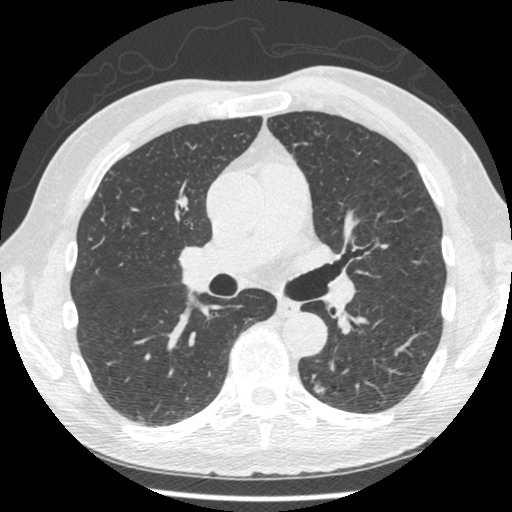
This is axial slice 266 of 481 (slice 1 is the lowest) of a chest CT; the image is 340 mm wide and the slice is 1.25 mm thick. Pulmonary nodule at left=313, top=381, right=326, bottom=394 (box = the union of the readers' outlines on this slice), outlined by three of the four readers; median longest diameter on this slice 8.5 mm (readers' outlines 6.9–9.8 mm). Ratings, median across the readers with their spread, for the whole nodule: median texture 3/5 (part-solid) (readers ranged 2/5 to 4/5); margin 2/5 at the median of three readers, spread 2/5 to 4/5; median sphericity 3/5 (ovoid) (readers ranged 2/5 to 4/5); calcification absent from all three readers; internal structure soft tissue from all three readers; subtlety 3/5 at the median of three readers, spread 3–4; malignancy likelihood 2/5 at the median of three readers, spread 1–3. Scale key (1–5): texture non-solid→solid, margin indistinct→circumscribed, sphericity linear→round, subtlety extremely subtle→obvious, malignancy likelihood highly unlikely→highly suspicious of cancer. Box edges are in pixels from the top-left corner of the image.
Scan settings: 120 kVp, STANDARD reconstruction kernel.